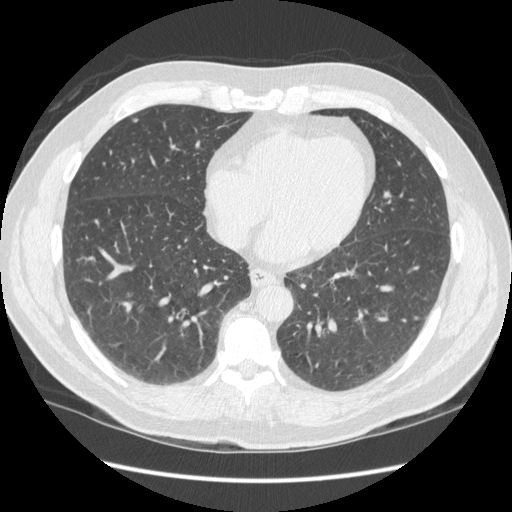
One axial slice (166 of 449, counting up from the lowest) of a chest CT acquired at 120 kVp with the STANDARD kernel; the image is 380 mm wide and the slice is 1.25 mm thick.
Pulmonary nodule at left=132, top=119, right=138, bottom=122 (box = that reader's outline on this slice), outlined by one of the four readers; longest diameter on this slice 5.0 mm. That reader's ratings, for the whole nodule: texture 5/5 (solid); margin 5/5 (circumscribed); sphericity 5/5 (round); calcification absent; internal structure soft tissue; subtlety 4/5; malignancy likelihood 3/5. Scale key (1–5): texture non-solid→solid, margin indistinct→circumscribed, sphericity linear→round, subtlety extremely subtle→obvious, malignancy likelihood highly unlikely→highly suspicious of cancer. Box edges are in pixels from the top-left corner of the image.